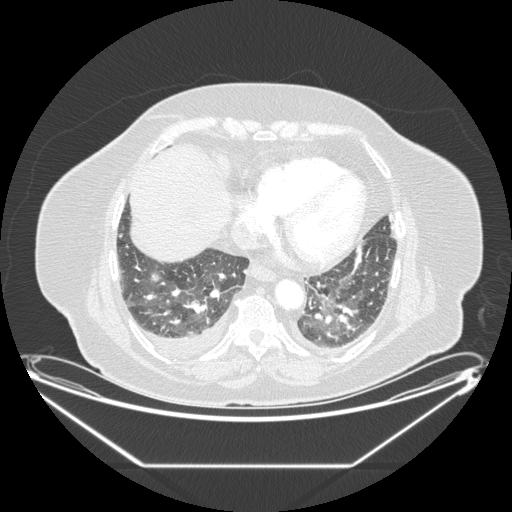
Slice 58/206 of a chest CT, counting up from the lowest; image width 460 mm, slice thickness 1.25 mm. Pulmonary nodule at left=151, top=273, right=160, bottom=282 (box = the union of the readers' outlines on this slice), outlined by all four readers, two of them on this slice; median longest diameter on this slice 8.7 mm (readers' outlines 8.5–8.8 mm). Ratings, median across the readers with their spread, for the whole nodule: median texture 5/5 (solid) (readers ranged 4/5 to 5/5 (solid)); margin 4/5, all four readers agreeing; median sphericity 3/5 (ovoid) (readers ranged 3/5 (ovoid) to 5/5 (round)); calcification absent, all four readers agreeing; internal structure soft tissue, all four readers agreeing; median subtlety 5/5 (readers ranged 4–5); malignancy likelihood 4.5/5 at the median of four readers, spread 3–5. Scale key (1–5): texture non-solid→solid, margin indistinct→circumscribed, sphericity linear→round, subtlety extremely subtle→obvious, malignancy likelihood highly unlikely→highly suspicious of cancer. Box edges are in pixels from the top-left corner of the image.
Tube voltage 120 kVp; convolution kernel STANDARD.